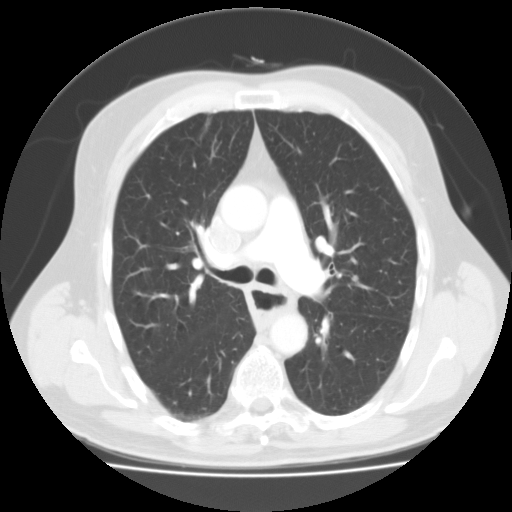
Axial chest CT slice 66 of 103 (counted from the lowest slice); tube voltage 135 kVp, convolution kernel FC01; slices 3.00 mm thick, image width 378 mm.
Pulmonary nodule outlined by all four readers; box left=352, top=275, right=359, bottom=282 (the union of the readers' outlines on this slice); median longest diameter on this slice 5.8 mm (readers' outlines 5.6–5.8 mm). Median ratings and the readers' spread, for the whole nodule: median texture 5/5 (solid) (readers ranged 4/5 to 5/5 (solid)); margin 4/5 at the median of four readers, spread 2/5 to 5/5 (circumscribed); sphericity 5/5 (round) at the median of four readers, spread 3/5 (ovoid) to 5/5 (round); calcification absent from all four readers; internal structure soft tissue from all four readers; subtlety 1/5 at the median of four readers, spread 1–4; malignancy likelihood 2.5/5 at the median of four readers, spread 2–3. Scale key (1–5): texture non-solid→solid, margin indistinct→circumscribed, sphericity linear→round, subtlety extremely subtle→obvious, malignancy likelihood highly unlikely→highly suspicious of cancer. Box edges are in pixels from the top-left corner of the image.